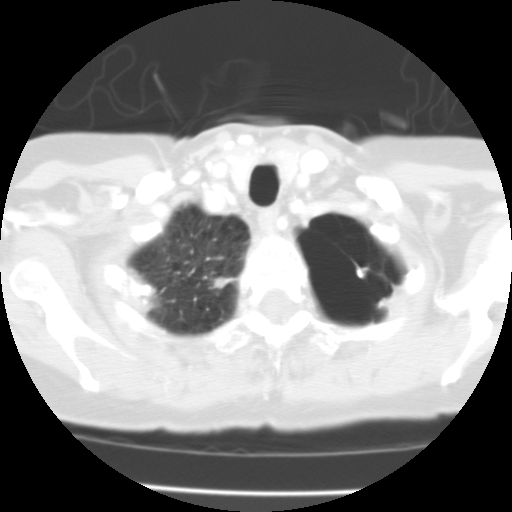
One axial slice (93 of 100, counting up from the lowest) of a chest CT acquired at 135 kVp with the FC01 kernel; the image is 276 mm wide and the slice is 3.00 mm thick.
Pulmonary nodule outlined by one of the four readers; box left=356, top=267, right=363, bottom=279 (that reader's outline on this slice); longest diameter on this slice 6.7 mm. That reader's ratings, for the whole nodule: texture 5/5 (solid); margin 5/5 (circumscribed); sphericity 3/5 (ovoid); calcification solid calcification; internal structure soft tissue; subtlety 3/5; malignancy likelihood 1/5. Scale key (1–5): texture non-solid→solid, margin indistinct→circumscribed, sphericity linear→round, subtlety extremely subtle→obvious, malignancy likelihood highly unlikely→highly suspicious of cancer. Box edges are in pixels from the top-left corner of the image.